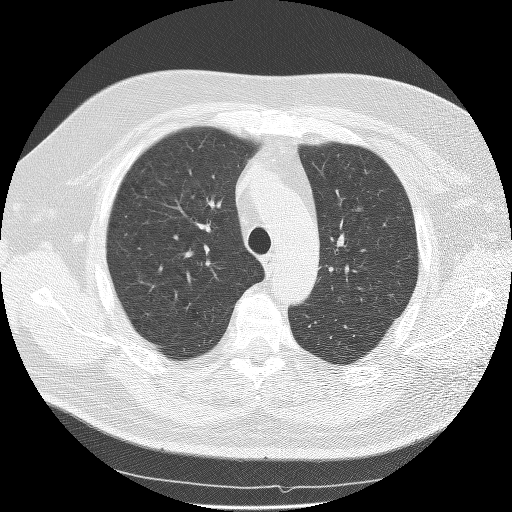
One axial slice (110 of 139, counting up from the lowest) of a chest CT acquired at 140 kVp with the BONE kernel; the image is 376 mm wide and the slice is 2.50 mm thick.
Pulmonary nodule at left=358, top=207, right=362, bottom=211 (box = the union of the readers' outlines on this slice), outlined by three of the four readers; median longest diameter on this slice 4.2 mm (readers' outlines 4.2 mm). Ratings, median across the readers with their spread, for the whole nodule: texture 1/5 (non-solid) at the median of three readers, spread 1/5 (non-solid) to 2/5; margin 2/5 at the median of three readers, spread 2/5 to 3/5; sphericity 4/5 at the median of three readers, spread 3/5 (ovoid) to 4/5; calcification absent, all three readers agreeing; internal structure soft tissue, all three readers agreeing; subtlety 2/5 at the median of three readers, spread 2–4; malignancy likelihood 3/5 at the median of three readers, spread 1–3. Scale key (1–5): texture non-solid→solid, margin indistinct→circumscribed, sphericity linear→round, subtlety extremely subtle→obvious, malignancy likelihood highly unlikely→highly suspicious of cancer. Box edges are in pixels from the top-left corner of the image.